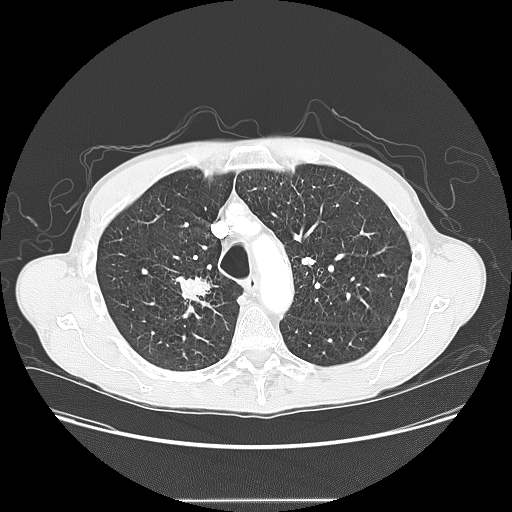
One axial slice (108 of 145, counting up from the lowest) of a chest CT acquired at 120 kVp with the LUNG kernel; the image is 400 mm wide and the slice is 2.50 mm thick.
Pulmonary nodule outlined by all four readers; box left=174, top=276, right=211, bottom=302 (the union of the readers' outlines on this slice); longest diameter on this slice 28.1 mm on average over the four outlines (25.4–30.6 mm). The readers' prevailing ratings and who disagreed, for the whole nodule: texture 5/5 (solid) by three of four readers; the rest gave 4/5 (one); margin 3/5 by two of four readers; the rest gave 2/5 (one), 4/5 (one); sphericity 4/5 by two of four readers; the rest gave 3/5 (ovoid) (one), 5/5 (round) (one); calcification absent from all four readers; internal structure soft tissue from all four readers; subtlety 5/5, all four readers agreeing; malignancy likelihood 5/5 by three of four readers; the rest gave 4/5 (one). Scale key (1–5): texture non-solid→solid, margin indistinct→circumscribed, sphericity linear→round, subtlety extremely subtle→obvious, malignancy likelihood highly unlikely→highly suspicious of cancer. Box edges are in pixels from the top-left corner of the image.